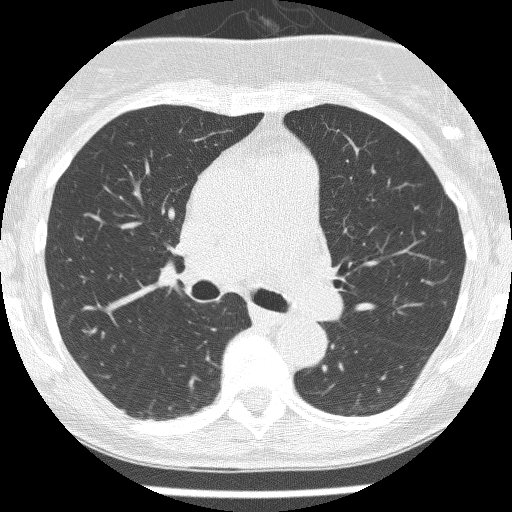
Axial slice 131 of 208 of a chest CT (slice 1 is the lowest), reconstructed with the BONE kernel at 120 kVp; 1.25 mm slice thickness and 263 mm image width.
No nodule 3 mm or larger was outlined here by any reader.